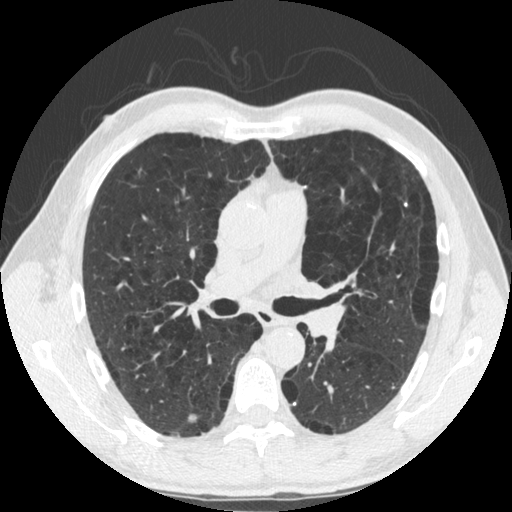
Chest CT, axial plane, 120 kVp, kernel STANDARD. Slice 310/535 from the bottom of the scan; thickness 1.25 mm; image width 340 mm.
Pulmonary nodule outlined by all four readers; box left=187, top=414, right=198, bottom=423 (the union of the readers' outlines on this slice); median longest diameter on this slice 7.3 mm (readers' outlines 6.1–8.5 mm). Median ratings and the readers' spread, for the whole nodule: texture 5/5 (solid) from all four readers; margin 5/5 (circumscribed), all four readers agreeing; median sphericity 4.5/5 (readers ranged 3/5 (ovoid) to 5/5 (round)); calcification: absent (three), laminated calcification (one); internal structure soft tissue from all four readers; subtlety 5/5, all four readers agreeing; malignancy likelihood 2.5/5 at the median of four readers, spread 1–5. Scale key (1–5): texture non-solid→solid, margin indistinct→circumscribed, sphericity linear→round, subtlety extremely subtle→obvious, malignancy likelihood highly unlikely→highly suspicious of cancer. Box edges are in pixels from the top-left corner of the image.